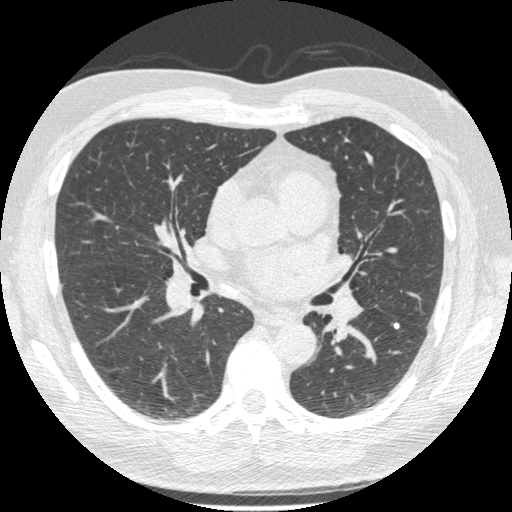
Slice 302/557 of a chest CT, counting up from the lowest; image width 360 mm, slice thickness 1.25 mm. Pulmonary nodule, outlined by all four readers. Box on this slice left=391, top=322, right=400, bottom=329, the union of the readers' outlines on this slice; longest diameter on this slice 5.5 mm on average over the four outlines (4.7–6.6 mm). Ratings, by the readers' most common answer with dissent counted, for the whole nodule: texture 5/5 (solid), all four readers agreeing; most readers (three of four) put margin at 5/5 (circumscribed), others 4/5 (one); sphericity 5/5 (round) by two of four readers; the rest gave 2/5 (one), 4/5 (one); calcification split among the readers: non-central calcification (two), solid calcification (two); internal structure soft tissue, all four readers agreeing; subtlety 5/5 by two of four readers; the rest gave 3/5 (one), 4/5 (one); malignancy likelihood 1/5 by three of four readers; the rest gave 2/5 (one). Scale key (1–5): texture non-solid→solid, margin indistinct→circumscribed, sphericity linear→round, subtlety extremely subtle→obvious, malignancy likelihood highly unlikely→highly suspicious of cancer. Box edges are in pixels from the top-left corner of the image.
Scan settings: 120 kVp, STANDARD reconstruction kernel.